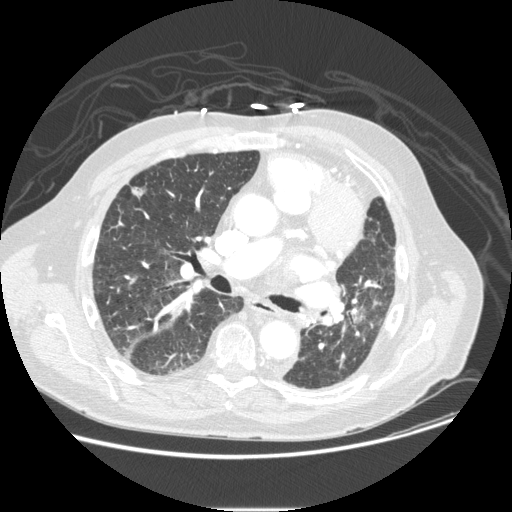
Chest CT, axial plane, 120 kVp, kernel STANDARD. Slice 146/232 from the bottom of the scan; thickness 1.25 mm; image width 400 mm.
Pulmonary nodule outlined by all four readers; box left=130, top=186, right=148, bottom=200 (the union of the readers' outlines on this slice); the four outlines give a longest diameter on this slice between 12.1 and 13.6 mm. Ratings across the readers, for the whole nodule: texture from 4/5 to 5/5 (solid) across the four readers; margin from 3/5 to 4/5 across the four readers; sphericity from 3/5 (ovoid) to 4/5 across the four readers; calcification absent, all four readers agreeing; internal structure soft tissue from all four readers; subtlety rated between 4 and 5 out of 5 by the four readers; malignancy likelihood 2–4/5 (the readers disagree). Scale key (1–5): texture non-solid→solid, margin indistinct→circumscribed, sphericity linear→round, subtlety extremely subtle→obvious, malignancy likelihood highly unlikely→highly suspicious of cancer. Box edges are in pixels from the top-left corner of the image.